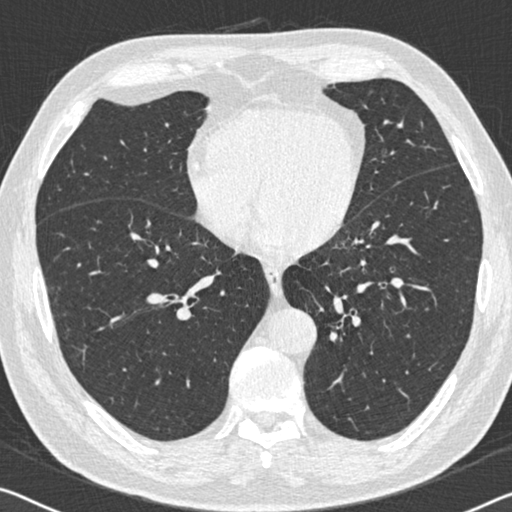
This is axial slice 242 of 536 (slice 1 is the lowest) of a chest CT; the image is 336 mm wide and the slice is 0.75 mm thick. Pulmonary nodule at left=397, top=119, right=403, bottom=128 (box = that reader's outline on this slice), outlined by one of the four readers; longest diameter on this slice 6.6 mm. Ratings by that reader, for the whole nodule: texture 5/5 (solid); margin 4/5; sphericity 3/5 (ovoid); calcification absent; internal structure soft tissue; subtlety 4/5; malignancy likelihood 2/5. Scale key (1–5): texture non-solid→solid, margin indistinct→circumscribed, sphericity linear→round, subtlety extremely subtle→obvious, malignancy likelihood highly unlikely→highly suspicious of cancer. Box edges are in pixels from the top-left corner of the image.
Tube voltage 120 kVp; convolution kernel B30f.